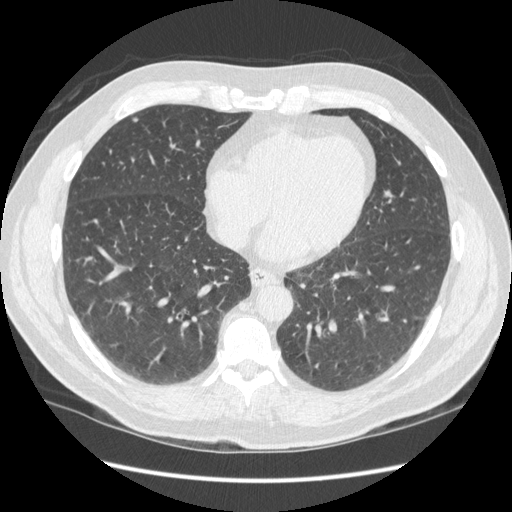
Chest CT, axial plane, 120 kVp, kernel STANDARD. Slice 165/449 from the bottom of the scan; thickness 1.25 mm; image width 380 mm.
Pulmonary nodule, outlined by one of the four readers. Box on this slice left=132, top=118, right=138, bottom=122, that reader's outline on this slice; longest diameter on this slice 4.7 mm. Ratings by that reader, for the whole nodule: texture 5/5 (solid); margin 5/5 (circumscribed); sphericity 5/5 (round); calcification absent; internal structure soft tissue; subtlety 4/5; malignancy likelihood 3/5. Scale key (1–5): texture non-solid→solid, margin indistinct→circumscribed, sphericity linear→round, subtlety extremely subtle→obvious, malignancy likelihood highly unlikely→highly suspicious of cancer. Box edges are in pixels from the top-left corner of the image.